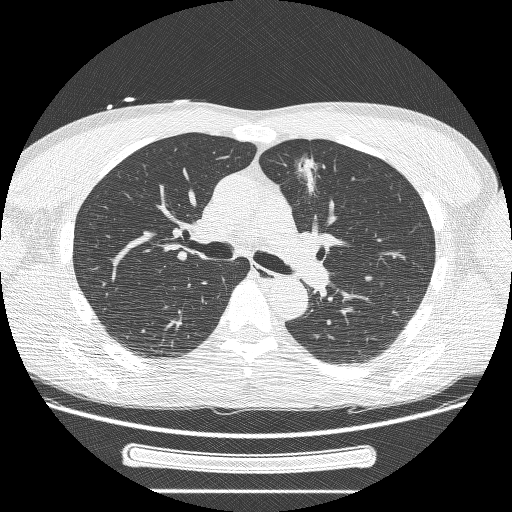
Chest CT, axial plane, 120 kVp, kernel BONE. Slice 152/244 from the bottom of the scan; thickness 1.25 mm; image width 373 mm.
Pulmonary nodule at left=294, top=153, right=319, bottom=196 (box = the union of the readers' outlines on this slice), outlined by three of the four readers; median longest diameter on this slice 20.9 mm (readers' outlines 20.3–30.0 mm). Ratings, median across the readers with their spread, for the whole nodule: median texture 5/5 (solid) (readers ranged 3/5 (part-solid) to 5/5 (solid)); margin 2/5 at the median of three readers, spread 1/5 (indistinct) to 3/5; sphericity 3/5 (ovoid) at the median of three readers, spread 2/5 to 4/5; calcification absent from all three readers; internal structure soft tissue, all three readers agreeing; subtlety 5/5, all three readers agreeing; median malignancy likelihood 5/5 (readers ranged 3–5). Scale key (1–5): texture non-solid→solid, margin indistinct→circumscribed, sphericity linear→round, subtlety extremely subtle→obvious, malignancy likelihood highly unlikely→highly suspicious of cancer. Box edges are in pixels from the top-left corner of the image.